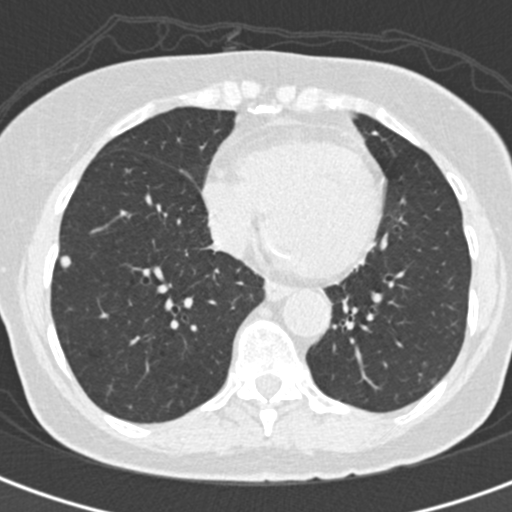
Axial chest CT slice 76 of 193 (counted from the lowest slice); tube voltage 120 kVp, convolution kernel B30f; slices 2.00 mm thick, image width 280 mm.
Two pulmonary nodules on this slice, listed from the image's left to its right. (1) Pulmonary nodule, outlined by all four readers. Box on this slice left=60, top=255, right=71, bottom=269, the union of the readers' outlines on this slice; longest diameter on this slice 6.8–8.2 mm across the four outlines. The readers' ratings, as ranges where they differ, for the whole nodule: texture from 4/5 to 5/5 (solid) across the four readers; margin from 4/5 to 5/5 (circumscribed) across the four readers; sphericity from 4/5 to 5/5 (round) across the four readers; calcification absent, all four readers agreeing; internal structure soft tissue, all four readers agreeing; subtlety from 3/5 to 5/5 across the four readers; malignancy likelihood rated between 2 and 4 out of 5 by the four readers. (2) Pulmonary nodule outlined by all four readers, one of them on this slice; box left=431, top=378, right=436, bottom=383 (the one reader's outline on this slice); longest diameter on this slice 3.9 mm. The readers' prevailing ratings and who disagreed, for the whole nodule: texture 5/5 (solid) by three of four readers; the rest gave 4/5 (one); most readers (three of four) put margin at 5/5 (circumscribed), others 4/5 (one); sphericity 5/5 (round) by two of four readers; the rest gave 2/5 (one), 4/5 (one); calcification absent, all four readers agreeing; internal structure soft tissue, all four readers agreeing; subtlety 3/5 by two of four readers; the rest gave 2/5 (one), 4/5 (one); malignancy likelihood 3/5 by three of four readers; the rest gave 2/5 (one). Scale key (1–5): texture non-solid→solid, margin indistinct→circumscribed, sphericity linear→round, subtlety extremely subtle→obvious, malignancy likelihood highly unlikely→highly suspicious of cancer. Box edges are in pixels from the top-left corner of the image.